Chest CT, axial plane, 120 kVp, kernel BONE. Slice 84/241 from the bottom of the scan; thickness 1.25 mm; image width 302 mm.
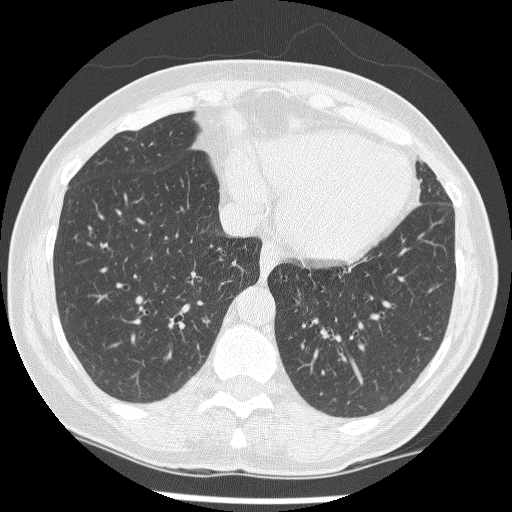
The readers outlined no nodule of 3 mm or more on this slice.